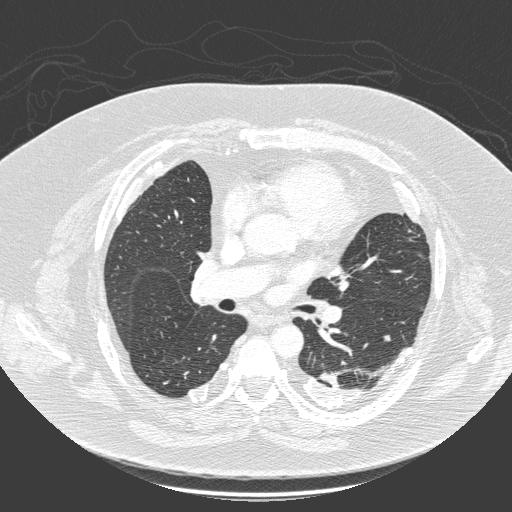
Axial chest CT slice 134 of 280 (counted from the lowest slice); 1.00 mm thick, image width 410 mm. Pulmonary nodule outlined by three of the four readers; box left=384, top=335, right=391, bottom=341 (the union of the readers' outlines on this slice); median longest diameter on this slice 6.9 mm (readers' outlines 4.7–7.4 mm). Median ratings and the readers' spread, for the whole nodule: median texture 5/5 (solid) (readers ranged 4/5 to 5/5 (solid)); median margin 4/5 (readers ranged 4/5 to 5/5 (circumscribed)); sphericity 3/5 (ovoid) at the median of three readers, spread 2/5 to 4/5; calcification absent from all three readers; internal structure soft tissue from all three readers; subtlety 3/5 at the median of three readers, spread 3–4; median malignancy likelihood 3/5 (readers ranged 2–3). Scale key (1–5): texture non-solid→solid, margin indistinct→circumscribed, sphericity linear→round, subtlety extremely subtle→obvious, malignancy likelihood highly unlikely→highly suspicious of cancer. Box edges are in pixels from the top-left corner of the image.
Tube voltage 140 kVp; convolution kernel D.